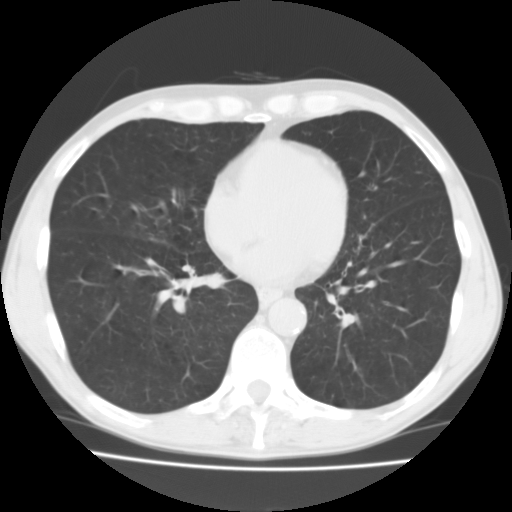
Slice 53/124 of a chest CT, counting up from the lowest; image width 344 mm, slice thickness 3.00 mm. The readers outlined no nodule of 3 mm or more on this slice.
Acquired at 135 kVp and reconstructed with the FC01 kernel.